One axial slice (231 of 312, counting up from the lowest) of a chest CT acquired at 120 kVp with the B45f kernel; the image is 340 mm wide and the slice is 1.00 mm thick.
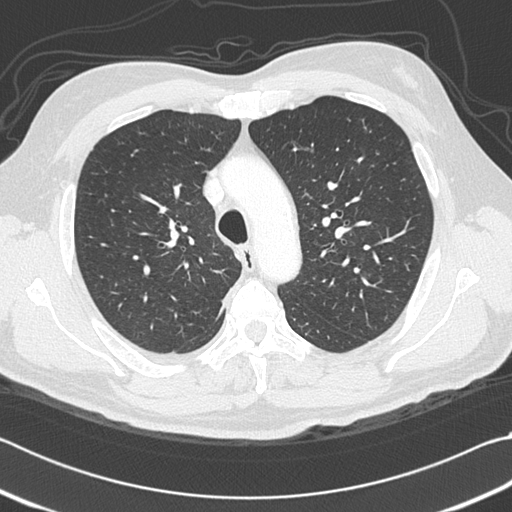
This slice carries no reader outline of a nodule 3 mm or larger.